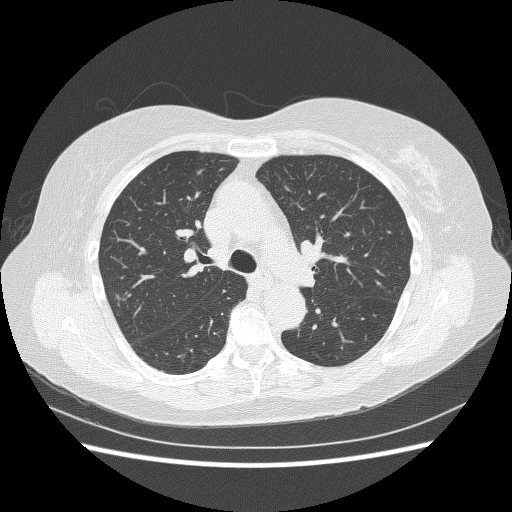
Axial chest CT slice 165 of 240 (counted from the lowest slice); 1.25 mm thick, image width 360 mm. Pulmonary nodule, outlined by one of the four readers. Box on this slice left=115, top=294, right=119, bottom=300, that reader's outline on this slice; longest diameter on this slice 4.5 mm. Ratings by that reader, for the whole nodule: texture 5/5 (solid); margin 5/5 (circumscribed); sphericity 4/5; calcification absent; internal structure soft tissue; subtlety 4/5; malignancy likelihood 2/5. Scale key (1–5): texture non-solid→solid, margin indistinct→circumscribed, sphericity linear→round, subtlety extremely subtle→obvious, malignancy likelihood highly unlikely→highly suspicious of cancer. Box edges are in pixels from the top-left corner of the image.
Scan settings: 120 kVp, BONE reconstruction kernel.